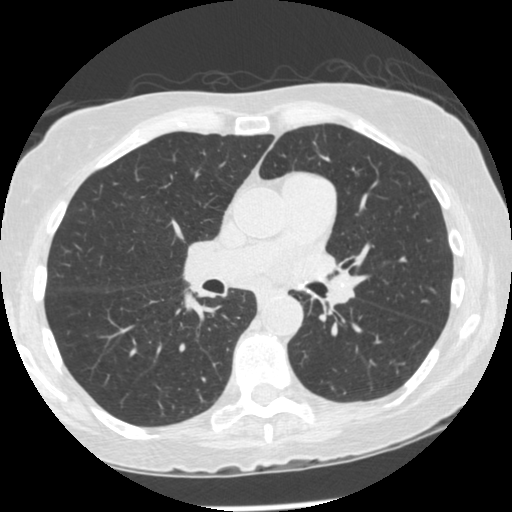
This is axial slice 228 of 474 (slice 1 is the lowest) of a chest CT; the image is 320 mm wide and the slice is 1.25 mm thick. This slice carries no reader outline of a nodule 3 mm or larger.
Scan settings: 120 kVp, STANDARD reconstruction kernel.